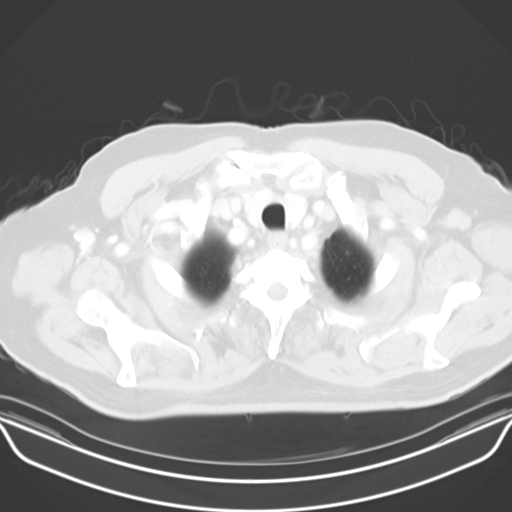
Axial chest CT slice 60 of 65 (counted from the lowest slice); 5.00 mm thick, image width 396 mm. Pulmonary nodule outlined by three of the four readers, one of them on this slice; box left=345, top=251, right=350, bottom=255 (the one reader's outline on this slice); longest diameter on this slice 4.2 mm. Ratings, by the readers' most common answer with dissent counted, for the whole nodule: texture 5/5 (solid) from all three readers; margin 4/5 from all three readers; most readers (two of three) put sphericity at 3/5 (ovoid), others 5/5 (round) (one); calcification absent from all three readers; internal structure soft tissue, all three readers agreeing; subtlety 3/5 by two of three readers; the rest gave 5/5 (one); malignancy likelihood 2/5 by two of three readers; the rest gave 3/5 (one). Scale key (1–5): texture non-solid→solid, margin indistinct→circumscribed, sphericity linear→round, subtlety extremely subtle→obvious, malignancy likelihood highly unlikely→highly suspicious of cancer. Box edges are in pixels from the top-left corner of the image.
Acquired at 130 kVp and reconstructed with the B30s kernel.